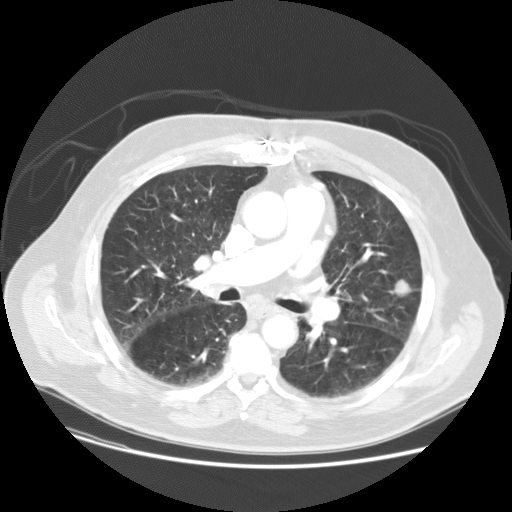
One axial slice (84 of 133, counting up from the lowest) of a chest CT acquired at 120 kVp with the STANDARD kernel; the image is 400 mm wide and the slice is 2.50 mm thick.
Pulmonary nodule at left=389, top=279, right=411, bottom=298 (box = the union of the readers' outlines on this slice), outlined by all four readers; the four outlines give a longest diameter on this slice between 14.4 and 17.3 mm. The readers' ratings, as ranges where they differ, for the whole nodule: texture 5/5 (solid) from all four readers; margin from 4/5 to 5/5 (circumscribed) across the four readers; sphericity from 3/5 (ovoid) to 5/5 (round) across the four readers; calcification absent, all four readers agreeing; internal structure soft tissue, all four readers agreeing; subtlety from 3/5 to 5/5 across the four readers; malignancy likelihood 2–5/5 (the readers disagree). Scale key (1–5): texture non-solid→solid, margin indistinct→circumscribed, sphericity linear→round, subtlety extremely subtle→obvious, malignancy likelihood highly unlikely→highly suspicious of cancer. Box edges are in pixels from the top-left corner of the image.